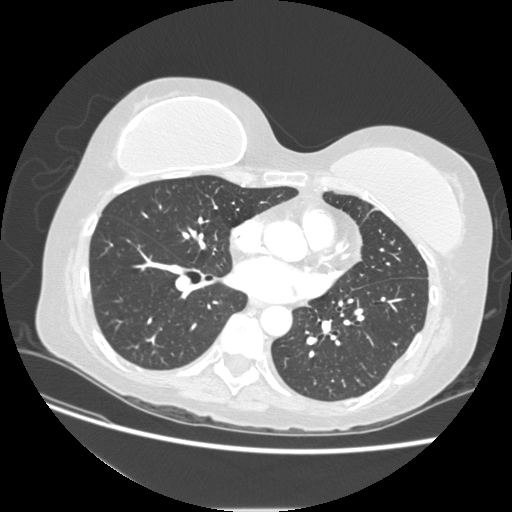
Axial slice 109 of 232 of a chest CT (slice 1 is the lowest), reconstructed with the STANDARD kernel at 120 kVp; 1.25 mm slice thickness and 360 mm image width.
Pulmonary nodule, outlined by three of the four readers. Box on this slice left=390, top=240, right=395, bottom=245, the union of the readers' outlines on this slice; longest diameter on this slice 3.9 mm on average over the three outlines (3.5–4.1 mm). The readers' prevailing ratings and who disagreed, for the whole nodule: texture 5/5 (solid) by two of three readers; the rest gave 4/5 (one); margin 5/5 (circumscribed), all three readers agreeing; most readers (two of three) put sphericity at 3/5 (ovoid), others 4/5 (one); calcification absent from all three readers; internal structure soft tissue, all three readers agreeing; subtlety 4/5 by two of three readers; the rest gave 2/5 (one); malignancy likelihood 3/5 from all three readers. Scale key (1–5): texture non-solid→solid, margin indistinct→circumscribed, sphericity linear→round, subtlety extremely subtle→obvious, malignancy likelihood highly unlikely→highly suspicious of cancer. Box edges are in pixels from the top-left corner of the image.